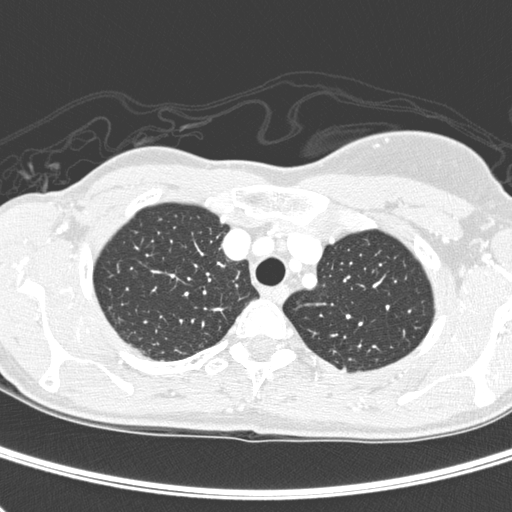
Axial chest CT slice 233 of 280 (counted from the lowest slice); 1.00 mm thick, image width 296 mm. Pulmonary nodule at left=342, top=366, right=346, bottom=371 (box = that reader's outline on this slice), outlined by one of the four readers; longest diameter on this slice 3.4 mm. Ratings by that reader, for the whole nodule: texture 5/5 (solid); margin 5/5 (circumscribed); sphericity 4/5; calcification absent; internal structure soft tissue; subtlety 5/5; malignancy likelihood 3/5. Scale key (1–5): texture non-solid→solid, margin indistinct→circumscribed, sphericity linear→round, subtlety extremely subtle→obvious, malignancy likelihood highly unlikely→highly suspicious of cancer. Box edges are in pixels from the top-left corner of the image.
Scan settings: 120 kVp, D reconstruction kernel.